Chest CT, axial plane, 120 kVp, kernel STANDARD. Slice 88/117 from the bottom of the scan; thickness 2.50 mm; image width 400 mm.
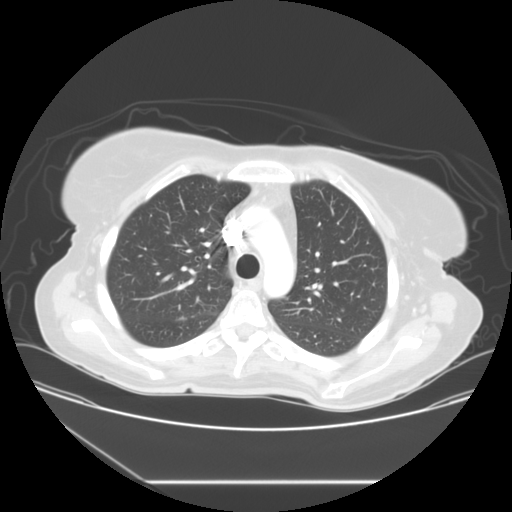
Two pulmonary nodules on this slice, listed from the image's left to its right. (1) Pulmonary nodule, outlined by three of the four readers, one of them on this slice. Box on this slice left=181, top=317, right=186, bottom=319, the one reader's outline on this slice; longest diameter on this slice 4.2 mm. Ratings, median across the readers with their spread, for the whole nodule: texture 5/5 (solid) from all three readers; margin 3/5 at the median of three readers, spread 3/5 to 5/5 (circumscribed); median sphericity 4/5 (readers ranged 2/5 to 5/5 (round)); calcification absent from all three readers; internal structure soft tissue from all three readers; median subtlety 3/5 (readers ranged 3–4); median malignancy likelihood 3/5 (readers ranged 2–3). (2) Pulmonary nodule outlined by three of the four readers, two of them on this slice; box left=341, top=308, right=344, bottom=312 (the union of the readers' outlines on this slice); median longest diameter on this slice 2.9 mm (readers' outlines 2.2–3.5 mm). Ratings, median across the readers with their spread, for the whole nodule: texture 5/5 (solid) from all three readers; median margin 5/5 (circumscribed) (readers ranged 4/5 to 5/5 (circumscribed)); sphericity 5/5 (round) from all three readers; calcification absent from all three readers; internal structure soft tissue from all three readers; subtlety 3/5 at the median of three readers, spread 2–3; median malignancy likelihood 3/5 (readers ranged 2–3). Scale key (1–5): texture non-solid→solid, margin indistinct→circumscribed, sphericity linear→round, subtlety extremely subtle→obvious, malignancy likelihood highly unlikely→highly suspicious of cancer. Box edges are in pixels from the top-left corner of the image.